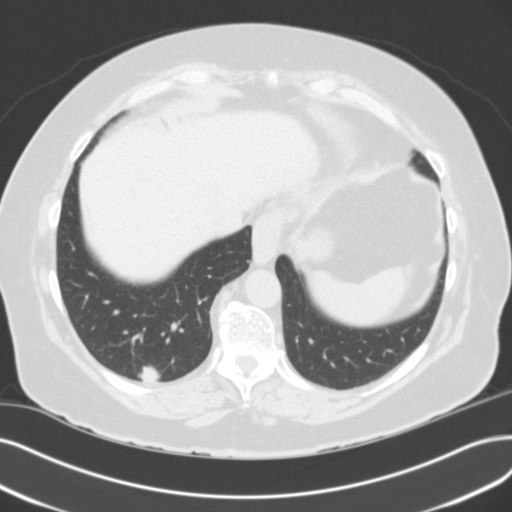
Axial chest CT slice 40 of 112 (counted from the lowest slice); tube voltage 120 kVp, convolution kernel B31f; slices 3.00 mm thick, image width 364 mm.
Pulmonary nodule, outlined by all four readers. Box on this slice left=137, top=364, right=161, bottom=382, the union of the readers' outlines on this slice; median longest diameter on this slice 15.8 mm (readers' outlines 12.7–17.8 mm). Median ratings and the readers' spread, for the whole nodule: texture 4.5/5 at the median of four readers, spread 3/5 (part-solid) to 5/5 (solid); median margin 4.5/5 (readers ranged 3/5 to 5/5 (circumscribed)); sphericity 5/5 (round) at the median of four readers, spread 3/5 (ovoid) to 5/5 (round); calcification absent, all four readers agreeing; internal structure soft tissue from all four readers; subtlety 5/5, all four readers agreeing; median malignancy likelihood 4/5 (readers ranged 2–5). Scale key (1–5): texture non-solid→solid, margin indistinct→circumscribed, sphericity linear→round, subtlety extremely subtle→obvious, malignancy likelihood highly unlikely→highly suspicious of cancer. Box edges are in pixels from the top-left corner of the image.